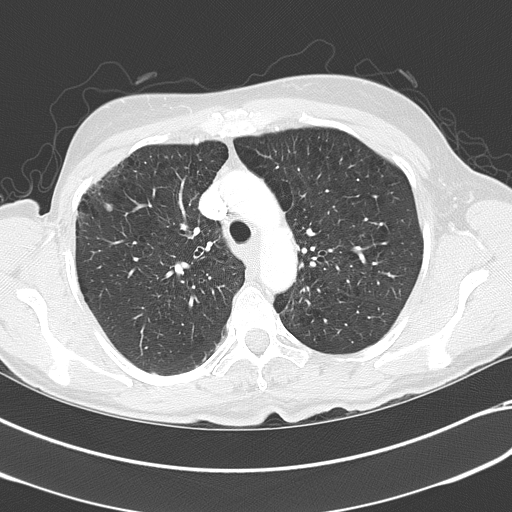
Axial chest CT slice 261 of 351 (counted from the lowest slice); tube voltage 120 kVp, convolution kernel B70f; slices 2.00 mm thick, image width 329 mm.
Pulmonary nodule at left=104, top=203, right=114, bottom=213 (box = the union of the readers' outlines on this slice), outlined by all four readers; the four outlines give a longest diameter on this slice between 5.9 and 7.3 mm. Ratings across the readers, for the whole nodule: texture from 1/5 (non-solid) to 5/5 (solid) across the four readers; margin 5/5 (circumscribed), all four readers agreeing; sphericity from 3/5 (ovoid) to 4/5 across the four readers; calcification absent, all four readers agreeing; internal structure soft tissue, all four readers agreeing; subtlety 5/5, all four readers agreeing; malignancy likelihood rated between 3 and 4 out of 5 by the four readers. Scale key (1–5): texture non-solid→solid, margin indistinct→circumscribed, sphericity linear→round, subtlety extremely subtle→obvious, malignancy likelihood highly unlikely→highly suspicious of cancer. Box edges are in pixels from the top-left corner of the image.